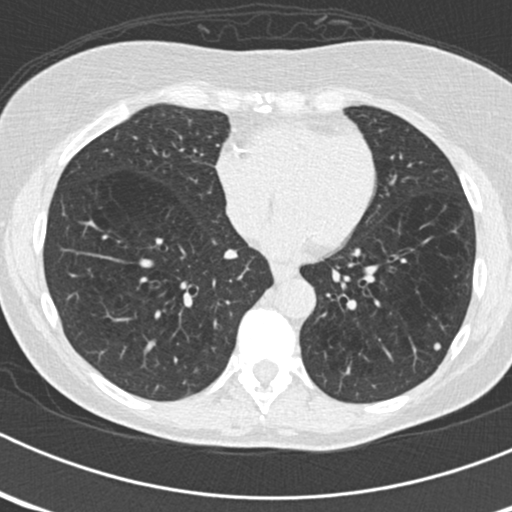
One axial slice (70 of 176, counting up from the lowest) of a chest CT acquired at 120 kVp with the B30f kernel; the image is 300 mm wide and the slice is 2.00 mm thick.
Pulmonary nodule, outlined by three of the four readers. Box on this slice left=433, top=343, right=442, bottom=352, the union of the readers' outlines on this slice; median longest diameter on this slice 5.4 mm (readers' outlines 5.0–5.9 mm). Ratings, median across the readers with their spread, for the whole nodule: texture 5/5 (solid) at the median of three readers, spread 4/5 to 5/5 (solid); median margin 5/5 (circumscribed) (readers ranged 4/5 to 5/5 (circumscribed)); median sphericity 5/5 (round) (readers ranged 4/5 to 5/5 (round)); calcification absent, all three readers agreeing; internal structure soft tissue, all three readers agreeing; subtlety 4/5 at the median of three readers, spread 3–4; malignancy likelihood 3/5, all three readers agreeing. Scale key (1–5): texture non-solid→solid, margin indistinct→circumscribed, sphericity linear→round, subtlety extremely subtle→obvious, malignancy likelihood highly unlikely→highly suspicious of cancer. Box edges are in pixels from the top-left corner of the image.